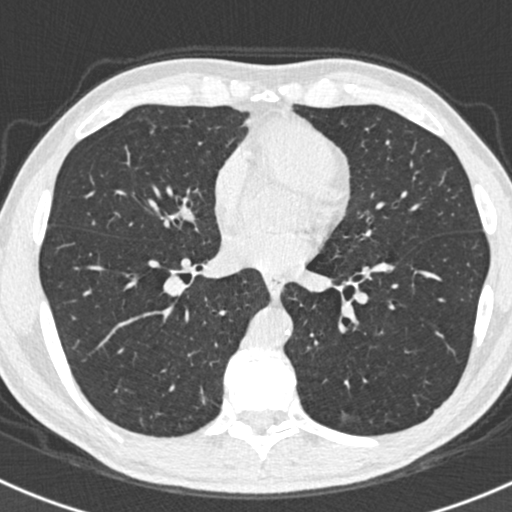
Chest CT, axial plane, 120 kVp, kernel B30f. Slice 290/538 from the bottom of the scan; thickness 0.75 mm; image width 310 mm.
Pulmonary nodule at left=150, top=129, right=155, bottom=136 (box = the union of the readers' outlines on this slice), outlined by all four readers, two of them on this slice; the two outlines give a longest diameter on this slice between 0.9 and 4.6 mm. The readers' ratings, as ranges where they differ, for the whole nodule: texture from 4/5 to 5/5 (solid) across the four readers; margin from 3/5 to 5/5 (circumscribed) across the four readers; sphericity from 2/5 to 4/5 across the four readers; calcification absent from all four readers; internal structure soft tissue from all four readers; subtlety rated between 3 and 4 out of 5 by the four readers; malignancy likelihood rated between 1 and 3 out of 5 by the four readers. Scale key (1–5): texture non-solid→solid, margin indistinct→circumscribed, sphericity linear→round, subtlety extremely subtle→obvious, malignancy likelihood highly unlikely→highly suspicious of cancer. Box edges are in pixels from the top-left corner of the image.